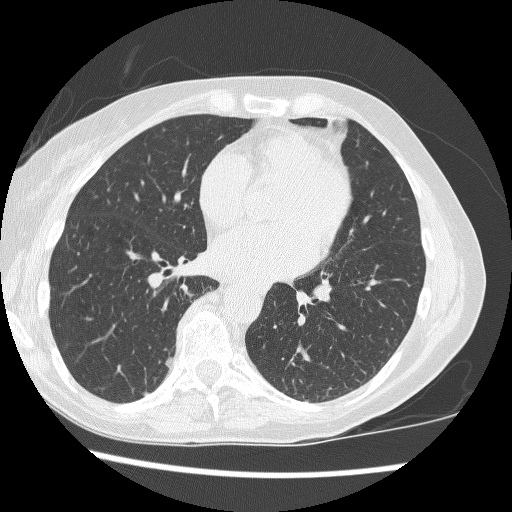
This is axial slice 126 of 257 (slice 1 is the lowest) of a chest CT; the image is 321 mm wide and the slice is 1.25 mm thick. Pulmonary nodule at left=165, top=357, right=173, bottom=368 (box = the union of the readers' outlines on this slice), outlined by all four readers; median longest diameter on this slice 6.8 mm (readers' outlines 6.2–7.6 mm). Ratings, median across the readers with their spread, for the whole nodule: median texture 5/5 (solid) (readers ranged 4/5 to 5/5 (solid)); margin 4/5 at the median of four readers, spread 3/5 to 4/5; median sphericity 3/5 (ovoid) (readers ranged 2/5 to 3/5 (ovoid)); calcification absent, all four readers agreeing; internal structure soft tissue, all four readers agreeing; subtlety 3.5/5 at the median of four readers, spread 3–4; median malignancy likelihood 2.5/5 (readers ranged 2–3). Scale key (1–5): texture non-solid→solid, margin indistinct→circumscribed, sphericity linear→round, subtlety extremely subtle→obvious, malignancy likelihood highly unlikely→highly suspicious of cancer. Box edges are in pixels from the top-left corner of the image.
Acquired at 120 kVp and reconstructed with the BONE kernel.